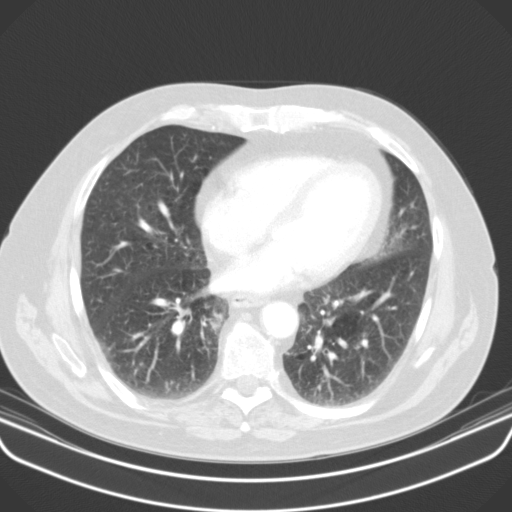
Axial chest CT slice 51 of 107 (counted from the lowest slice); tube voltage 130 kVp, convolution kernel B31s; slices 3.00 mm thick, image width 380 mm.
Pulmonary nodule, outlined by one of the four readers. Box on this slice left=209, top=312, right=222, bottom=332, that reader's outline on this slice; longest diameter on this slice 15.3 mm. That reader's ratings, for the whole nodule: texture 4/5; margin 4/5; sphericity 3/5 (ovoid); calcification absent; internal structure soft tissue; subtlety 4/5; malignancy likelihood 3/5. Scale key (1–5): texture non-solid→solid, margin indistinct→circumscribed, sphericity linear→round, subtlety extremely subtle→obvious, malignancy likelihood highly unlikely→highly suspicious of cancer. Box edges are in pixels from the top-left corner of the image.